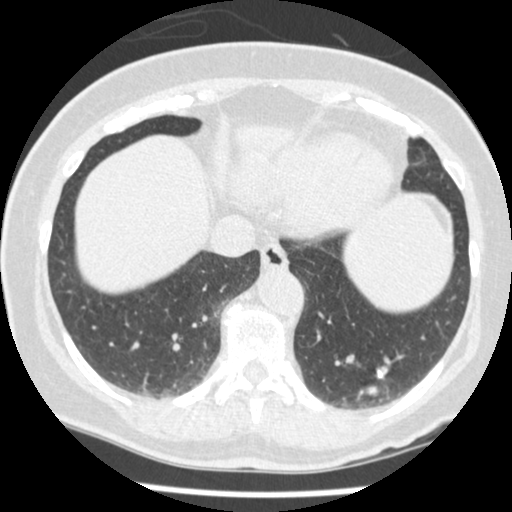
Slice 131/465 of a chest CT, counting up from the lowest; image width 300 mm, slice thickness 1.25 mm. Pulmonary nodule, outlined by all four readers, three of them on this slice. Box on this slice left=365, top=369, right=383, bottom=397, the union of the readers' outlines on this slice; the three outlines give a longest diameter on this slice between 5.4 and 17.8 mm. Ratings across the readers, for the whole nodule: texture 5/5 (solid), all four readers agreeing; margin from 3/5 to 5/5 (circumscribed) across the four readers; sphericity from 3/5 (ovoid) to 4/5 across the four readers; calcification: absent (two), solid calcification (one), central calcification (one); internal structure soft tissue, all four readers agreeing; subtlety 5/5 from all four readers; malignancy likelihood 1–5/5 (the readers disagree). Scale key (1–5): texture non-solid→solid, margin indistinct→circumscribed, sphericity linear→round, subtlety extremely subtle→obvious, malignancy likelihood highly unlikely→highly suspicious of cancer. Box edges are in pixels from the top-left corner of the image.
Scan settings: 120 kVp, STANDARD reconstruction kernel.